Axial slice 184 of 258 of a chest CT (slice 1 is the lowest), reconstructed with the STANDARD kernel at 120 kVp; 2.50 mm slice thickness and 340 mm image width.
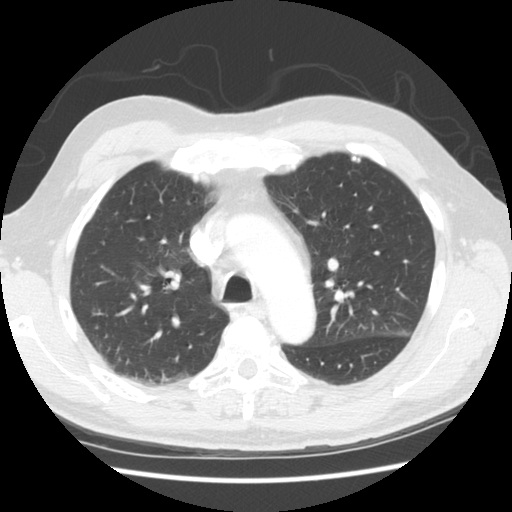
Pulmonary nodule at left=352, top=157, right=360, bottom=162 (box = that reader's outline on this slice), outlined by one of the four readers; longest diameter on this slice 6.3 mm. That reader's ratings, for the whole nodule: texture 5/5 (solid); margin 5/5 (circumscribed); sphericity 4/5; calcification solid calcification; internal structure soft tissue; subtlety 5/5; malignancy likelihood 1/5. Scale key (1–5): texture non-solid→solid, margin indistinct→circumscribed, sphericity linear→round, subtlety extremely subtle→obvious, malignancy likelihood highly unlikely→highly suspicious of cancer. Box edges are in pixels from the top-left corner of the image.